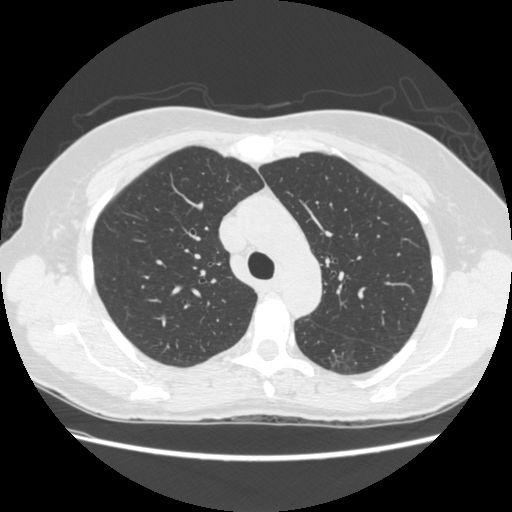
Axial chest CT slice 179 of 261 (counted from the lowest slice); tube voltage 120 kVp, convolution kernel STANDARD; slices 1.25 mm thick, image width 349 mm.
Pulmonary nodule, outlined by two of the four readers. Box on this slice left=330, top=336, right=358, bottom=377, the union of the readers' outlines on this slice; the two outlines give a longest diameter on this slice between 20.0 and 26.3 mm. Ratings across the readers, for the whole nodule: texture from 1/5 (non-solid) to 2/5 across the two readers; margin from 1/5 (indistinct) to 2/5 across the two readers; sphericity from 3/5 (ovoid) to 5/5 (round) across the two readers; calcification absent, both readers agreeing; internal structure soft tissue, both readers agreeing; subtlety 1–2/5 (the readers disagree); malignancy likelihood 4–5/5 (the readers disagree). Scale key (1–5): texture non-solid→solid, margin indistinct→circumscribed, sphericity linear→round, subtlety extremely subtle→obvious, malignancy likelihood highly unlikely→highly suspicious of cancer. Box edges are in pixels from the top-left corner of the image.